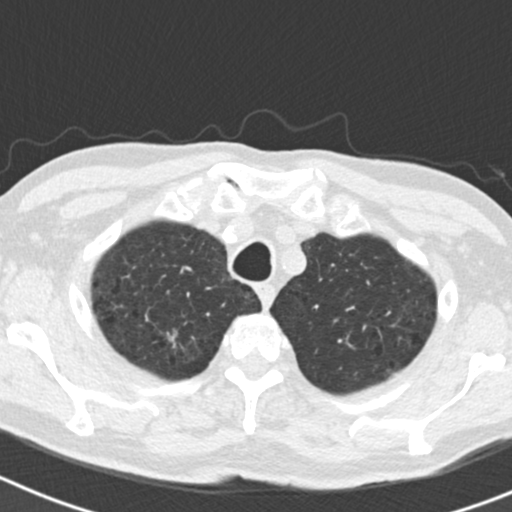
Axial chest CT slice 159 of 186 (counted from the lowest slice); tube voltage 120 kVp, convolution kernel B30f; slices 2.00 mm thick, image width 300 mm.
Pulmonary nodule at left=169, top=331, right=176, bottom=341 (box = that reader's outline on this slice), outlined by one of the four readers; longest diameter on this slice 6.8 mm. Ratings by that reader, for the whole nodule: texture 3/5 (part-solid); margin 2/5; sphericity 4/5; calcification absent; internal structure soft tissue; subtlety 4/5; malignancy likelihood 3/5. Scale key (1–5): texture non-solid→solid, margin indistinct→circumscribed, sphericity linear→round, subtlety extremely subtle→obvious, malignancy likelihood highly unlikely→highly suspicious of cancer. Box edges are in pixels from the top-left corner of the image.